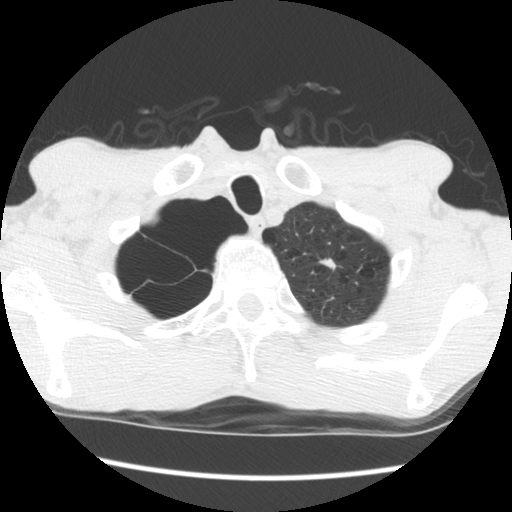
Chest CT, axial plane, 120 kVp, kernel STANDARD. Slice 165/181 from the bottom of the scan; thickness 2.50 mm; image width 330 mm.
Pulmonary nodule outlined by all four readers; box left=317, top=257, right=336, bottom=271 (the union of the readers' outlines on this slice); longest diameter on this slice 11.1 mm on average over the four outlines (9.4–13.3 mm). The readers' prevailing ratings and who disagreed, for the whole nodule: texture 5/5 (solid), all four readers agreeing; margin 4/5 by two of four readers; the rest gave 3/5 (one), 5/5 (circumscribed) (one); most readers (three of four) put sphericity at 2/5, others 3/5 (ovoid) (one); calcification absent from all four readers; internal structure soft tissue from all four readers; most readers (three of four) put subtlety at 4/5, others 3/5 (one); malignancy likelihood 3/5 by two of four readers; the rest gave 2/5 (one), 4/5 (one). Scale key (1–5): texture non-solid→solid, margin indistinct→circumscribed, sphericity linear→round, subtlety extremely subtle→obvious, malignancy likelihood highly unlikely→highly suspicious of cancer. Box edges are in pixels from the top-left corner of the image.